Axial slice 508 of 558 of a chest CT (slice 1 is the lowest), reconstructed with the B30f kernel at 120 kVp; 0.75 mm slice thickness and 332 mm image width.
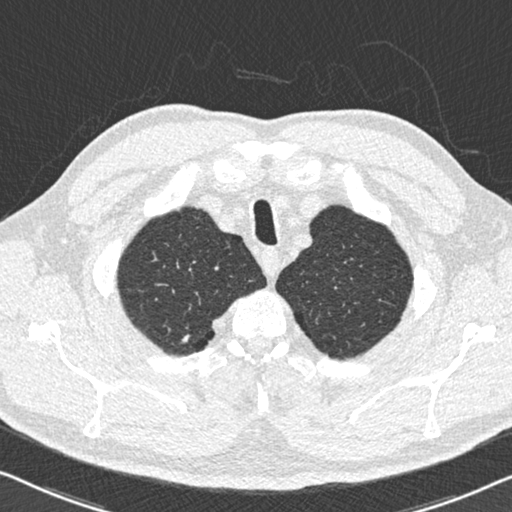
Pulmonary nodule at left=181, top=333, right=191, bottom=344 (box = the union of the readers' outlines on this slice), outlined by all four readers; longest diameter on this slice 6.6 mm on average over the four outlines (6.0–8.1 mm). Ratings, by the readers' most common answer with dissent counted, for the whole nodule: texture 5/5 (solid) by three of four readers; the rest gave 4/5 (one); margin split among the readers: 4/5 (two), 5/5 (circumscribed) (two); sphericity 3/5 (ovoid) by two of four readers; the rest gave 2/5 (one), 5/5 (round) (one); calcification absent by three of four readers, solid calcification (one); internal structure soft tissue, all four readers agreeing; subtlety 3/5 by two of four readers; the rest gave 4/5 (one), 5/5 (one); malignancy likelihood 2/5 by two of four readers; the rest gave 1/5 (one), 3/5 (one). Scale key (1–5): texture non-solid→solid, margin indistinct→circumscribed, sphericity linear→round, subtlety extremely subtle→obvious, malignancy likelihood highly unlikely→highly suspicious of cancer. Box edges are in pixels from the top-left corner of the image.